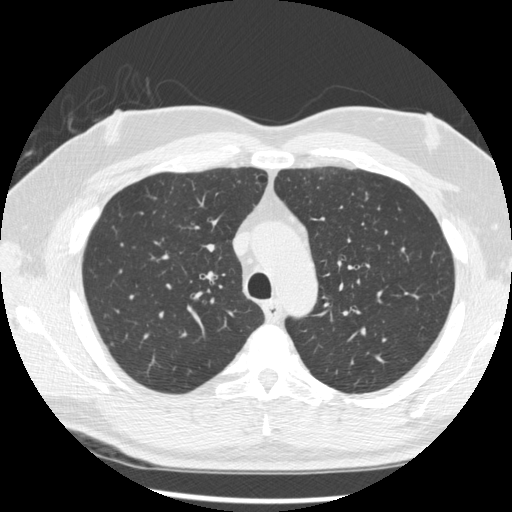
This is axial slice 344 of 522 (slice 1 is the lowest) of a chest CT; the image is 360 mm wide and the slice is 1.25 mm thick. Pulmonary nodule at left=110, top=343, right=114, bottom=346 (box = that reader's outline on this slice), outlined by one of the four readers; longest diameter on this slice 3.5 mm. Ratings by that reader, for the whole nodule: texture 5/5 (solid); margin 5/5 (circumscribed); sphericity 4/5; calcification absent; internal structure soft tissue; subtlety 4/5; malignancy likelihood 3/5. Scale key (1–5): texture non-solid→solid, margin indistinct→circumscribed, sphericity linear→round, subtlety extremely subtle→obvious, malignancy likelihood highly unlikely→highly suspicious of cancer. Box edges are in pixels from the top-left corner of the image.
Acquired at 120 kVp and reconstructed with the STANDARD kernel.